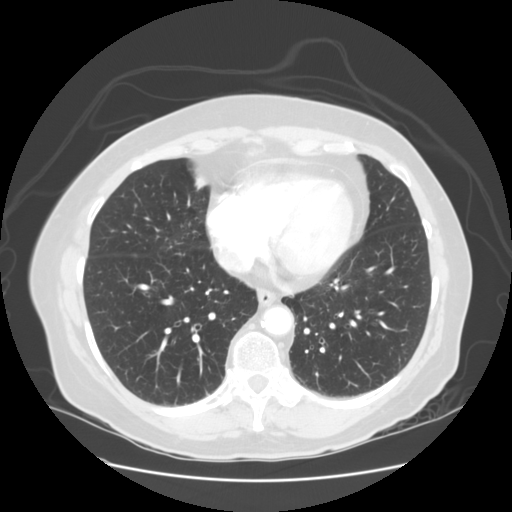
Axial chest CT slice 47 of 128 (counted from the lowest slice); tube voltage 120 kVp, convolution kernel STANDARD; slices 2.50 mm thick, image width 380 mm.
Pulmonary nodule outlined by three of the four readers; box left=134, top=203, right=138, bottom=208 (the union of the readers' outlines on this slice); median longest diameter on this slice 3.7 mm (readers' outlines 2.1–4.3 mm). Ratings, median across the readers with their spread, for the whole nodule: texture 5/5 (solid) at the median of three readers, spread 4/5 to 5/5 (solid); median margin 5/5 (circumscribed) (readers ranged 4/5 to 5/5 (circumscribed)); sphericity 5/5 (round) at the median of three readers, spread 4/5 to 5/5 (round); calcification absent from all three readers; internal structure soft tissue, all three readers agreeing; subtlety 3/5 at the median of three readers, spread 3–4; malignancy likelihood 3/5 at the median of three readers, spread 2–3. Scale key (1–5): texture non-solid→solid, margin indistinct→circumscribed, sphericity linear→round, subtlety extremely subtle→obvious, malignancy likelihood highly unlikely→highly suspicious of cancer. Box edges are in pixels from the top-left corner of the image.